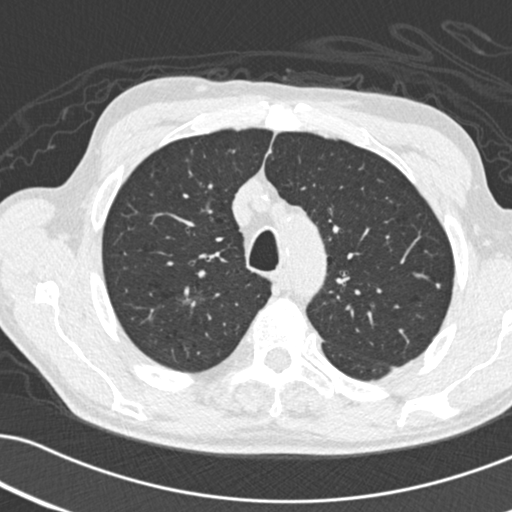
One axial slice (165 of 209, counting up from the lowest) of a chest CT acquired at 120 kVp with the B30f kernel; the image is 320 mm wide and the slice is 2.00 mm thick.
Pulmonary nodule at left=181, top=298, right=191, bottom=305 (box = the one reader's outline on this slice), outlined by two of the four readers, one of them on this slice; longest diameter on this slice 6.4 mm. Ratings across the readers, for the whole nodule: texture from 1/5 (non-solid) to 3/5 (part-solid) across the two readers; margin from 2/5 to 4/5 across the two readers; sphericity from 2/5 to 4/5 across the two readers; calcification absent, both readers agreeing; internal structure soft tissue, both readers agreeing; subtlety from 3/5 to 5/5 across the two readers; malignancy likelihood from 3/5 to 5/5 across the two readers. Scale key (1–5): texture non-solid→solid, margin indistinct→circumscribed, sphericity linear→round, subtlety extremely subtle→obvious, malignancy likelihood highly unlikely→highly suspicious of cancer. Box edges are in pixels from the top-left corner of the image.